Axial chest CT slice 145 of 461 (counted from the lowest slice); tube voltage 120 kVp, convolution kernel STANDARD; slices 1.25 mm thick, image width 330 mm.
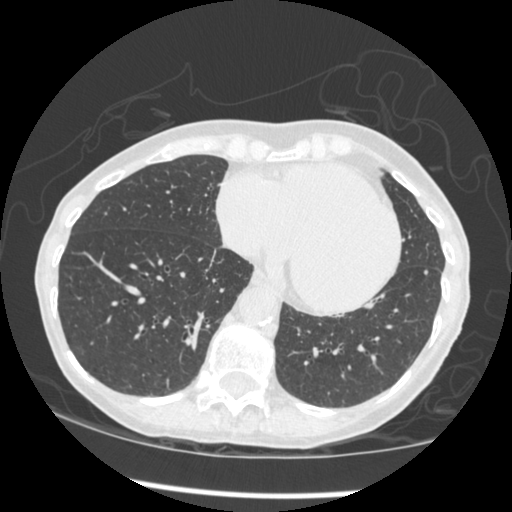
Pulmonary nodule outlined by one of the four readers; box left=424, top=270, right=428, bottom=276 (that reader's outline on this slice); longest diameter on this slice 4.3 mm. That reader's ratings, for the whole nodule: texture 5/5 (solid); margin 5/5 (circumscribed); sphericity 5/5 (round); calcification absent; internal structure soft tissue; subtlety 3/5; malignancy likelihood 2/5. Scale key (1–5): texture non-solid→solid, margin indistinct→circumscribed, sphericity linear→round, subtlety extremely subtle→obvious, malignancy likelihood highly unlikely→highly suspicious of cancer. Box edges are in pixels from the top-left corner of the image.